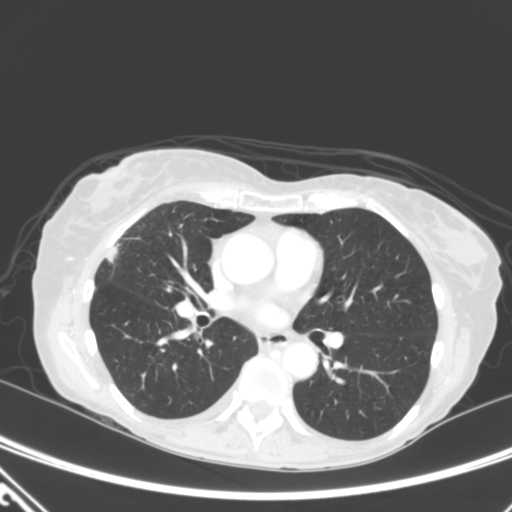
Axial chest CT slice 178 of 320 (counted from the lowest slice); tube voltage 120 kVp, convolution kernel B; slices 2.00 mm thick, image width 339 mm.
Pulmonary nodule outlined by all four readers; box left=104, top=243, right=120, bottom=265 (the union of the readers' outlines on this slice); longest diameter on this slice 9.6–16.0 mm across the four outlines. The readers' ratings, as ranges where they differ, for the whole nodule: texture 5/5 (solid) from all four readers; margin from 3/5 to 5/5 (circumscribed) across the four readers; sphericity from 3/5 (ovoid) to 5/5 (round) across the four readers; calcification absent from all four readers; internal structure soft tissue from all four readers; subtlety 5/5, all four readers agreeing; malignancy likelihood rated between 2 and 5 out of 5 by the four readers. Scale key (1–5): texture non-solid→solid, margin indistinct→circumscribed, sphericity linear→round, subtlety extremely subtle→obvious, malignancy likelihood highly unlikely→highly suspicious of cancer. Box edges are in pixels from the top-left corner of the image.